Axial slice 136 of 235 of a chest CT (slice 1 is the lowest), reconstructed with the BONE kernel at 120 kVp; 1.25 mm slice thickness and 320 mm image width.
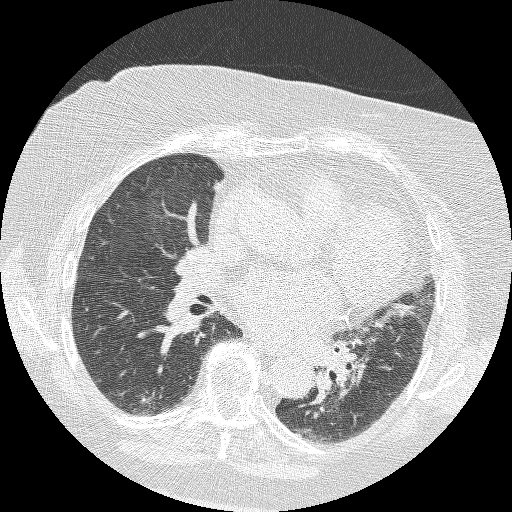
Pulmonary nodule, outlined by two of the four readers. Box on this slice left=140, top=391, right=156, bottom=406, the union of the readers' outlines on this slice; longest diameter on this slice 4.0–12.1 mm across the two outlines. The readers' ratings, as ranges where they differ, for the whole nodule: texture 5/5 (solid), both readers agreeing; margin from 2/5 to 5/5 (circumscribed) across the two readers; sphericity from 1/5 (linear) to 2/5 across the two readers; calcification absent from both readers; internal structure soft tissue from both readers; subtlety 5/5 from both readers; malignancy likelihood 3/5 from both readers. Scale key (1–5): texture non-solid→solid, margin indistinct→circumscribed, sphericity linear→round, subtlety extremely subtle→obvious, malignancy likelihood highly unlikely→highly suspicious of cancer. Box edges are in pixels from the top-left corner of the image.